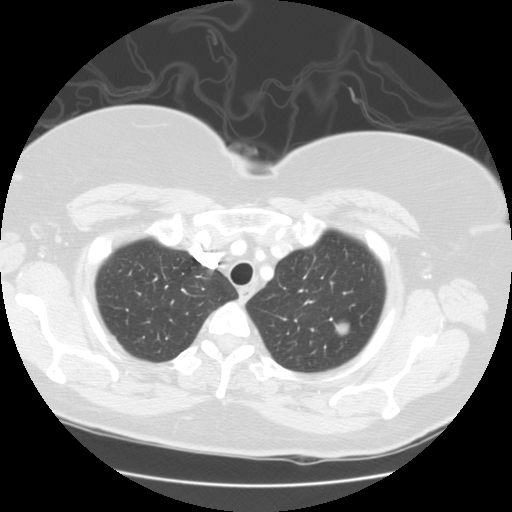
Axial chest CT slice 113 of 127 (counted from the lowest slice); tube voltage 120 kVp, convolution kernel STANDARD; slices 2.50 mm thick, image width 360 mm.
Pulmonary nodule at left=333, top=321, right=351, bottom=338 (box = the union of the readers' outlines on this slice), outlined by all four readers; median longest diameter on this slice 12.9 mm (readers' outlines 12.4–13.0 mm). Ratings, median across the readers with their spread, for the whole nodule: texture 5/5 (solid) from all four readers; margin 5/5 (circumscribed) at the median of four readers, spread 4/5 to 5/5 (circumscribed); sphericity 4.5/5 at the median of four readers, spread 4/5 to 5/5 (round); calcification absent from all four readers; internal structure soft tissue from all four readers; subtlety 5/5, all four readers agreeing; median malignancy likelihood 4.5/5 (readers ranged 2–5). Scale key (1–5): texture non-solid→solid, margin indistinct→circumscribed, sphericity linear→round, subtlety extremely subtle→obvious, malignancy likelihood highly unlikely→highly suspicious of cancer. Box edges are in pixels from the top-left corner of the image.